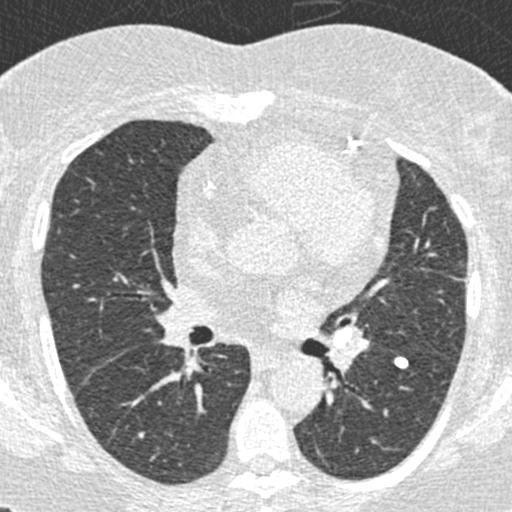
Axial slice 265 of 423 of a chest CT (slice 1 is the lowest), reconstructed with the B30f kernel at 120 kVp; 0.75 mm slice thickness and 266 mm image width.
Pulmonary nodule outlined by all four readers; box left=394, top=357, right=409, bottom=369 (the union of the readers' outlines on this slice); median longest diameter on this slice 8.0 mm (readers' outlines 7.7–8.4 mm). Median ratings and the readers' spread, for the whole nodule: texture 5/5 (solid) from all four readers; margin 5/5 (circumscribed) from all four readers; median sphericity 3.5/5 (readers ranged 3/5 (ovoid) to 5/5 (round)); calcification solid calcification from all four readers; internal structure soft tissue from all four readers; median subtlety 5/5 (readers ranged 4–5); malignancy likelihood 1/5, all four readers agreeing. Scale key (1–5): texture non-solid→solid, margin indistinct→circumscribed, sphericity linear→round, subtlety extremely subtle→obvious, malignancy likelihood highly unlikely→highly suspicious of cancer. Box edges are in pixels from the top-left corner of the image.